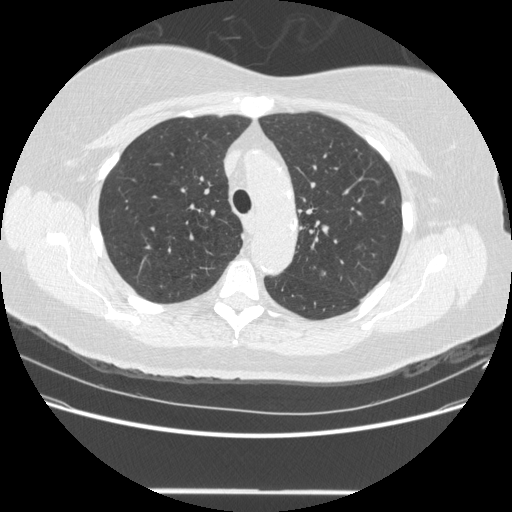
This is axial slice 348 of 481 (slice 1 is the lowest) of a chest CT; the image is 380 mm wide and the slice is 1.25 mm thick. Pulmonary nodule outlined by three of the four readers; box left=320, top=270, right=327, bottom=277 (the union of the readers' outlines on this slice); longest diameter on this slice 5.0–5.8 mm across the three outlines. The readers' ratings, as ranges where they differ, for the whole nodule: texture from 3/5 (part-solid) to 5/5 (solid) across the three readers; margin from 2/5 to 4/5 across the three readers; sphericity from 3/5 (ovoid) to 4/5 across the three readers; calcification absent from all three readers; internal structure soft tissue from all three readers; subtlety from 2/5 to 4/5 across the three readers; malignancy likelihood rated between 2 and 3 out of 5 by the three readers. Scale key (1–5): texture non-solid→solid, margin indistinct→circumscribed, sphericity linear→round, subtlety extremely subtle→obvious, malignancy likelihood highly unlikely→highly suspicious of cancer. Box edges are in pixels from the top-left corner of the image.
Scan settings: 120 kVp, STANDARD reconstruction kernel.